Axial slice 157 of 535 of a chest CT (slice 1 is the lowest), reconstructed with the STANDARD kernel at 120 kVp; 1.25 mm slice thickness and 340 mm image width.
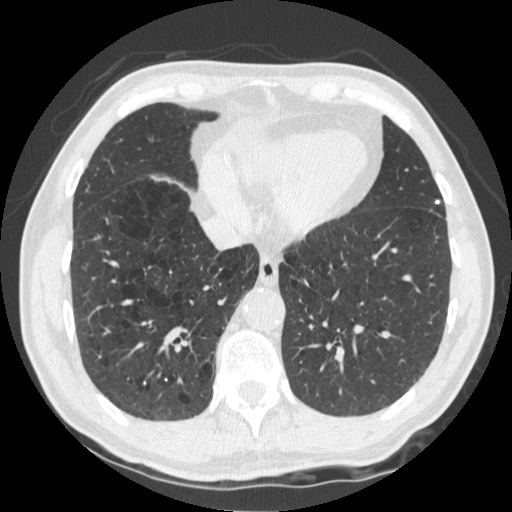
Pulmonary nodule at left=435, top=199, right=440, bottom=205 (box = the union of the readers' outlines on this slice), outlined by three of the four readers; longest diameter on this slice 3.7 mm on average over the three outlines (2.7–4.3 mm). The readers' prevailing ratings and who disagreed, for the whole nodule: texture 5/5 (solid), all three readers agreeing; margin 5/5 (circumscribed), all three readers agreeing; sphericity 5/5 (round) from all three readers; calcification solid calcification, all three readers agreeing; internal structure soft tissue from all three readers; subtlety 5/5 from all three readers; malignancy likelihood 1/5 from all three readers. Scale key (1–5): texture non-solid→solid, margin indistinct→circumscribed, sphericity linear→round, subtlety extremely subtle→obvious, malignancy likelihood highly unlikely→highly suspicious of cancer. Box edges are in pixels from the top-left corner of the image.